Axial chest CT slice 231 of 441 (counted from the lowest slice); tube voltage 120 kVp, convolution kernel B30f; slices 0.75 mm thick, image width 266 mm.
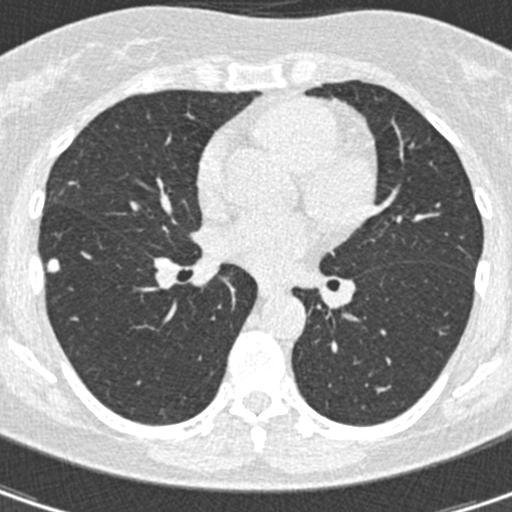
Pulmonary nodule at left=45, top=257, right=61, bottom=274 (box = the union of the readers' outlines on this slice), outlined by three of the four readers; longest diameter on this slice 8.6–9.3 mm across the three outlines. Ratings across the readers, for the whole nodule: texture from 4/5 to 5/5 (solid) across the three readers; margin from 4/5 to 5/5 (circumscribed) across the three readers; sphericity from 4/5 to 5/5 (round) across the three readers; calcification: absent (two), solid calcification (one); internal structure soft tissue from all three readers; subtlety from 4/5 to 5/5 across the three readers; malignancy likelihood 1–3/5 (the readers disagree). Scale key (1–5): texture non-solid→solid, margin indistinct→circumscribed, sphericity linear→round, subtlety extremely subtle→obvious, malignancy likelihood highly unlikely→highly suspicious of cancer. Box edges are in pixels from the top-left corner of the image.